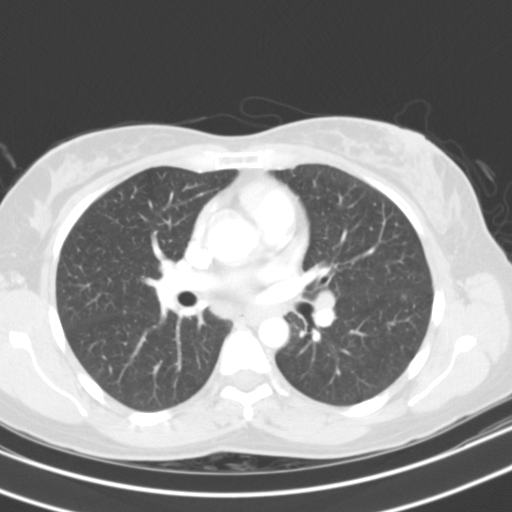
Axial chest CT slice 51 of 92 (counted from the lowest slice); 3.00 mm thick, image width 319 mm. Pulmonary nodule outlined by one of the four readers; box left=401, top=293, right=407, bottom=300 (that reader's outline on this slice); longest diameter on this slice 5.0 mm. Ratings by that reader, for the whole nodule: texture 1/5 (non-solid); margin 4/5; sphericity 4/5; calcification absent; internal structure soft tissue; subtlety 2/5; malignancy likelihood 3/5. Scale key (1–5): texture non-solid→solid, margin indistinct→circumscribed, sphericity linear→round, subtlety extremely subtle→obvious, malignancy likelihood highly unlikely→highly suspicious of cancer. Box edges are in pixels from the top-left corner of the image.
Acquired at 130 kVp and reconstructed with the B31s kernel.